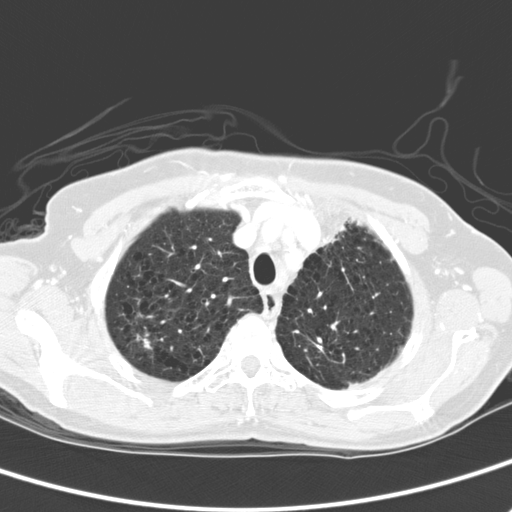
Chest CT, axial plane, 120 kVp, kernel D. Slice 209/280 from the bottom of the scan; thickness 2.00 mm; image width 314 mm.
Pulmonary nodule, outlined by all four readers, three of them on this slice. Box on this slice left=137, top=332, right=153, bottom=350, the union of the readers' outlines on this slice; longest diameter on this slice 9.4 mm on average over the three outlines (6.9–12.6 mm). The readers' prevailing ratings and who disagreed, for the whole nodule: texture 5/5 (solid) by two of four readers; the rest gave 3/5 (part-solid) (one), 4/5 (one); margin 1/5 (indistinct) by two of four readers; the rest gave 4/5 (one), 5/5 (circumscribed) (one); sphericity 2/5 by two of four readers; the rest gave 3/5 (ovoid) (one), 4/5 (one); calcification absent, all four readers agreeing; internal structure soft tissue from all four readers; subtlety 5/5 by two of four readers; the rest gave 2/5 (one), 4/5 (one); malignancy likelihood 4/5 by two of four readers; the rest gave 3/5 (one), 5/5 (one). Scale key (1–5): texture non-solid→solid, margin indistinct→circumscribed, sphericity linear→round, subtlety extremely subtle→obvious, malignancy likelihood highly unlikely→highly suspicious of cancer. Box edges are in pixels from the top-left corner of the image.